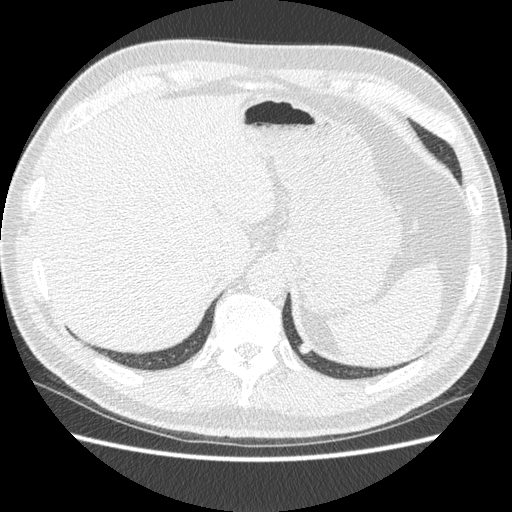
Axial chest CT slice 97 of 477 (counted from the lowest slice); tube voltage 120 kVp, convolution kernel STANDARD; slices 1.25 mm thick, image width 360 mm.
Pulmonary nodule outlined by all four readers; box left=298, top=340, right=311, bottom=355 (the union of the readers' outlines on this slice); median longest diameter on this slice 9.5 mm (readers' outlines 8.6–10.9 mm). Median ratings and the readers' spread, for the whole nodule: texture 5/5 (solid), all four readers agreeing; median margin 4/5 (readers ranged 4/5 to 5/5 (circumscribed)); median sphericity 3.5/5 (readers ranged 3/5 (ovoid) to 5/5 (round)); calcification split among the readers: solid calcification (one), non-central calcification (one), central calcification (one), absent (one); internal structure soft tissue, all four readers agreeing; median subtlety 4/5 (readers ranged 3–5); median malignancy likelihood 1.5/5 (readers ranged 1–2). Scale key (1–5): texture non-solid→solid, margin indistinct→circumscribed, sphericity linear→round, subtlety extremely subtle→obvious, malignancy likelihood highly unlikely→highly suspicious of cancer. Box edges are in pixels from the top-left corner of the image.